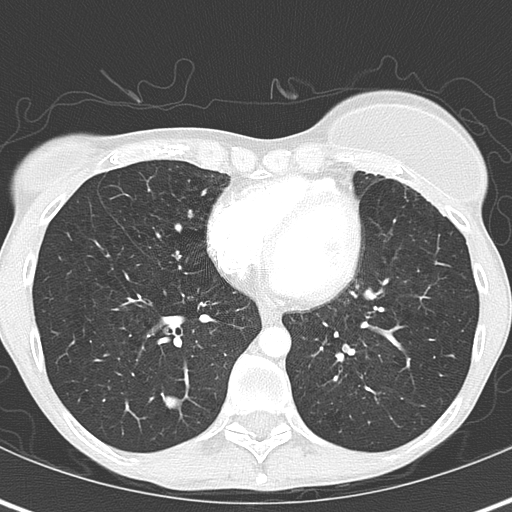
Axial chest CT slice 160 of 345 (counted from the lowest slice); tube voltage 120 kVp, convolution kernel B70f; slices 2.00 mm thick, image width 277 mm.
Pulmonary nodule outlined by all four readers; box left=161, top=393, right=182, bottom=409 (the union of the readers' outlines on this slice); longest diameter on this slice 10.1 mm on average over the four outlines (7.7–12.0 mm). Ratings, by the readers' most common answer with dissent counted, for the whole nodule: texture 5/5 (solid), all four readers agreeing; margin 5/5 (circumscribed) from all four readers; sphericity split among the readers: 3/5 (ovoid) (two), 5/5 (round) (two); calcification split among the readers: laminated calcification (two), solid calcification (two); internal structure soft tissue, all four readers agreeing; subtlety 5/5 from all four readers; malignancy likelihood 1/5, all four readers agreeing. Scale key (1–5): texture non-solid→solid, margin indistinct→circumscribed, sphericity linear→round, subtlety extremely subtle→obvious, malignancy likelihood highly unlikely→highly suspicious of cancer. Box edges are in pixels from the top-left corner of the image.